Axial chest CT slice 334 of 481 (counted from the lowest slice); tube voltage 120 kVp, convolution kernel STANDARD; slices 1.25 mm thick, image width 360 mm.
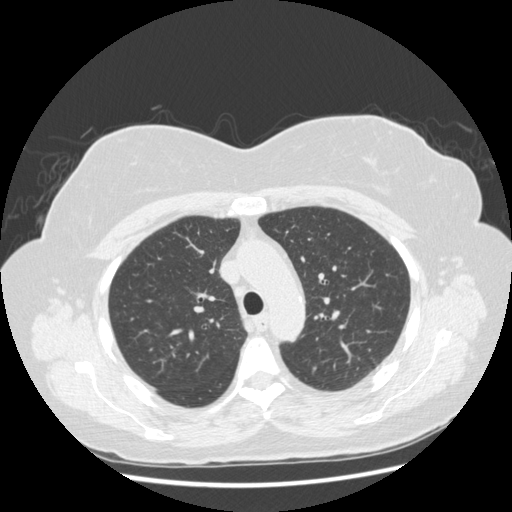
Pulmonary nodule outlined by one of the four readers; box left=312, top=367, right=318, bottom=371 (that reader's outline on this slice); longest diameter on this slice 4.3 mm. Ratings by that reader, for the whole nodule: texture 4/5; margin 4/5; sphericity 4/5; calcification absent; internal structure soft tissue; subtlety 5/5; malignancy likelihood 3/5. Scale key (1–5): texture non-solid→solid, margin indistinct→circumscribed, sphericity linear→round, subtlety extremely subtle→obvious, malignancy likelihood highly unlikely→highly suspicious of cancer. Box edges are in pixels from the top-left corner of the image.